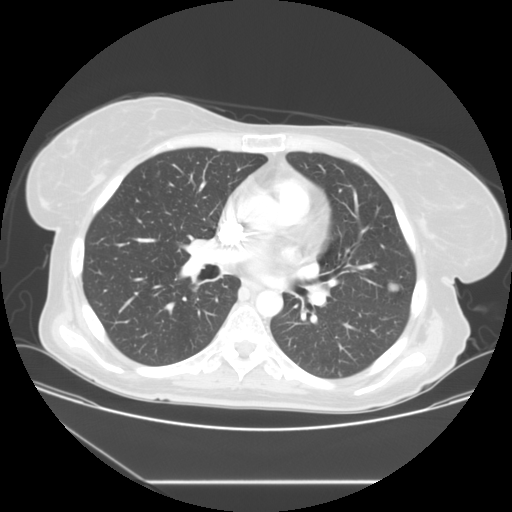
Axial chest CT slice 71 of 117 (counted from the lowest slice); 2.50 mm thick, image width 400 mm. Pulmonary nodule, outlined by all four readers. Box on this slice left=387, top=283, right=399, bottom=293, the union of the readers' outlines on this slice; longest diameter on this slice 9.5 mm on average over the four outlines (7.8–10.6 mm). Ratings, by the readers' most common answer with dissent counted, for the whole nodule: texture 5/5 (solid) from all four readers; margin 5/5 (circumscribed) by three of four readers; the rest gave 4/5 (one); sphericity split among the readers: 4/5 (two), 5/5 (round) (two); calcification absent, all four readers agreeing; internal structure soft tissue from all four readers; subtlety 5/5 by two of four readers; the rest gave 3/5 (one), 4/5 (one); malignancy likelihood 2/5 by two of four readers; the rest gave 3/5 (one), 5/5 (one). Scale key (1–5): texture non-solid→solid, margin indistinct→circumscribed, sphericity linear→round, subtlety extremely subtle→obvious, malignancy likelihood highly unlikely→highly suspicious of cancer. Box edges are in pixels from the top-left corner of the image.
Scan settings: 120 kVp, STANDARD reconstruction kernel.